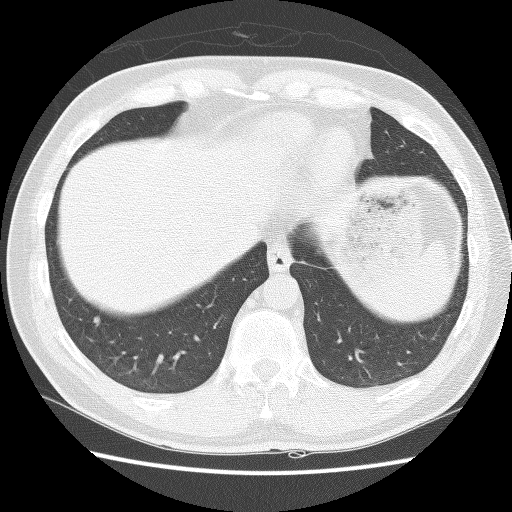
Axial chest CT slice 35 of 127 (counted from the lowest slice); 2.50 mm thick, image width 340 mm. Pulmonary nodule at left=92, top=315, right=101, bottom=326 (box = the union of the readers' outlines on this slice), outlined by all four readers; longest diameter on this slice 5.7–6.7 mm across the four outlines. The readers' ratings, as ranges where they differ, for the whole nodule: texture from 3/5 (part-solid) to 5/5 (solid) across the four readers; margin from 3/5 to 5/5 (circumscribed) across the four readers; sphericity from 3/5 (ovoid) to 4/5 across the four readers; calcification absent, all four readers agreeing; internal structure soft tissue, all four readers agreeing; subtlety 2–5/5 (the readers disagree); malignancy likelihood 3/5 from all four readers. Scale key (1–5): texture non-solid→solid, margin indistinct→circumscribed, sphericity linear→round, subtlety extremely subtle→obvious, malignancy likelihood highly unlikely→highly suspicious of cancer. Box edges are in pixels from the top-left corner of the image.
Tube voltage 140 kVp; convolution kernel BONE.